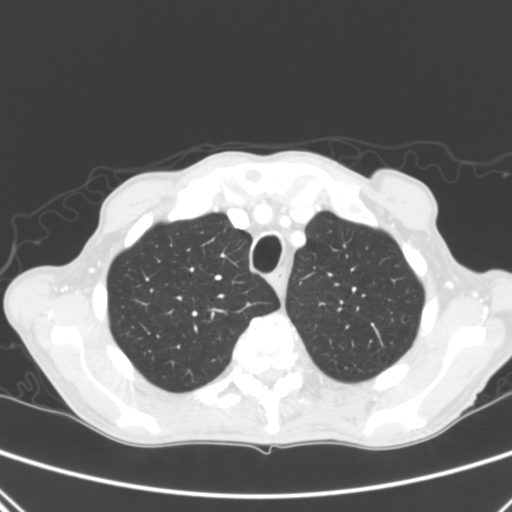
Slice 235/290 of a chest CT, counting up from the lowest; image width 327 mm, slice thickness 2.00 mm. No nodule of 3 mm or larger was outlined by any of the four readers on this slice.
Tube voltage 120 kVp; convolution kernel B.